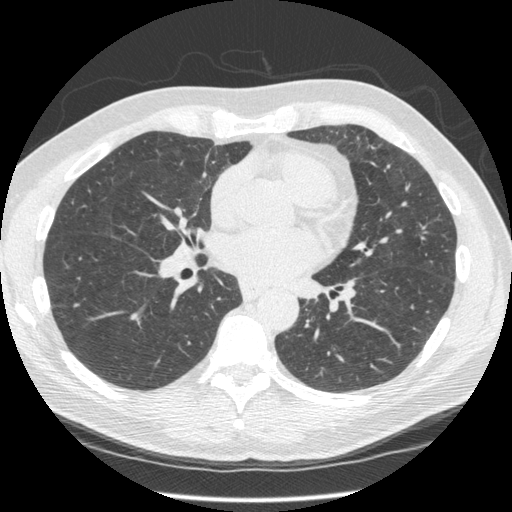
Chest CT, axial plane, 120 kVp, kernel STANDARD. Slice 244/545 from the bottom of the scan; thickness 1.25 mm; image width 360 mm.
Pulmonary nodule, outlined by all four readers, one of them on this slice. Box on this slice left=51, top=304, right=70, bottom=309, the one reader's outline on this slice; longest diameter on this slice 13.4 mm. Median ratings and the readers' spread, for the whole nodule: texture 5/5 (solid), all four readers agreeing; median margin 4/5 (readers ranged 3/5 to 5/5 (circumscribed)); median sphericity 3.5/5 (readers ranged 2/5 to 5/5 (round)); calcification absent from all four readers; internal structure soft tissue, all four readers agreeing; subtlety 3.5/5 at the median of four readers, spread 3–5; median malignancy likelihood 3/5 (readers ranged 2–5). Scale key (1–5): texture non-solid→solid, margin indistinct→circumscribed, sphericity linear→round, subtlety extremely subtle→obvious, malignancy likelihood highly unlikely→highly suspicious of cancer. Box edges are in pixels from the top-left corner of the image.